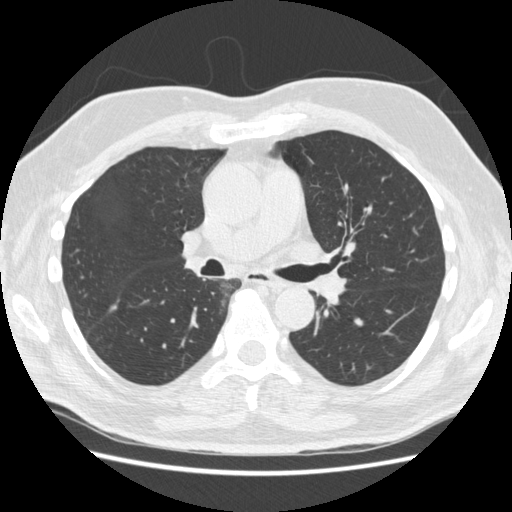
This is axial slice 299 of 557 (slice 1 is the lowest) of a chest CT; the image is 360 mm wide and the slice is 1.25 mm thick. Pulmonary nodule at left=109, top=304, right=118, bottom=312 (box = the union of the readers' outlines on this slice), outlined by all four readers; longest diameter on this slice 4.5–8.0 mm across the four outlines. The readers' ratings, as ranges where they differ, for the whole nodule: texture from 4/5 to 5/5 (solid) across the four readers; margin from 3/5 to 5/5 (circumscribed) across the four readers; sphericity from 2/5 to 3/5 (ovoid) across the four readers; calcification absent, all four readers agreeing; internal structure soft tissue, all four readers agreeing; subtlety rated between 4 and 5 out of 5 by the four readers; malignancy likelihood from 2/5 to 5/5 across the four readers. Scale key (1–5): texture non-solid→solid, margin indistinct→circumscribed, sphericity linear→round, subtlety extremely subtle→obvious, malignancy likelihood highly unlikely→highly suspicious of cancer. Box edges are in pixels from the top-left corner of the image.
Scan settings: 120 kVp, STANDARD reconstruction kernel.